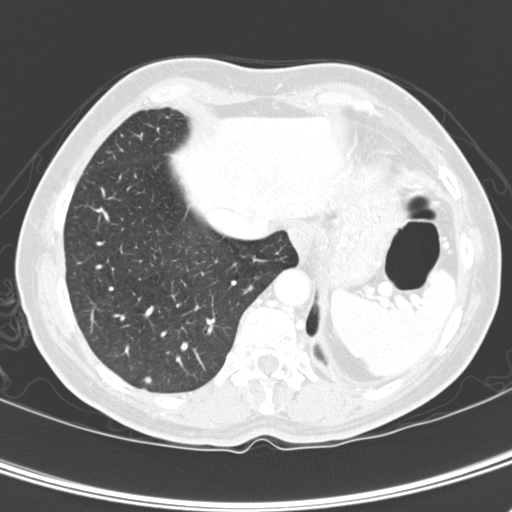
Chest CT, axial plane, 120 kVp, kernel D. Slice 49/280 from the bottom of the scan; thickness 2.00 mm; image width 314 mm.
Pulmonary nodule at left=143, top=376, right=154, bottom=385 (box = the union of the readers' outlines on this slice), outlined by three of the four readers; median longest diameter on this slice 6.3 mm (readers' outlines 4.1–6.4 mm). Ratings, median across the readers with their spread, for the whole nodule: median texture 5/5 (solid) (readers ranged 4/5 to 5/5 (solid)); margin 5/5 (circumscribed) at the median of three readers, spread 4/5 to 5/5 (circumscribed); median sphericity 4/5 (readers ranged 4/5 to 5/5 (round)); calcification absent, all three readers agreeing; internal structure soft tissue from all three readers; subtlety 3/5 at the median of three readers, spread 1–4; malignancy likelihood 3/5 at the median of three readers, spread 2–3. Scale key (1–5): texture non-solid→solid, margin indistinct→circumscribed, sphericity linear→round, subtlety extremely subtle→obvious, malignancy likelihood highly unlikely→highly suspicious of cancer. Box edges are in pixels from the top-left corner of the image.